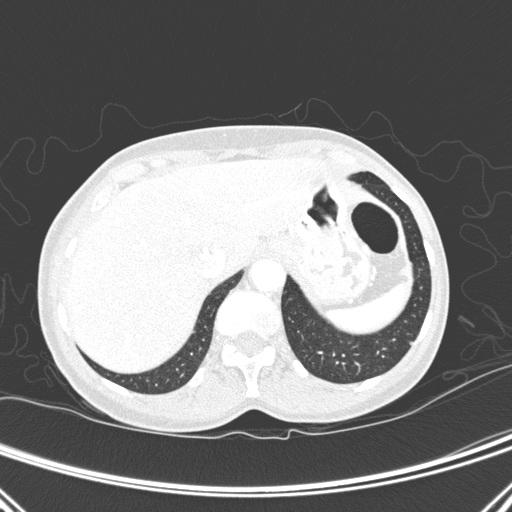
Axial slice 44 of 275 of a chest CT (slice 1 is the lowest), reconstructed with the D kernel at 120 kVp; 1.00 mm slice thickness and 337 mm image width.
Pulmonary nodule, outlined by two of the four readers. Box on this slice left=408, top=341, right=413, bottom=346, the union of the readers' outlines on this slice; longest diameter on this slice 2.9–4.2 mm across the two outlines. Ratings across the readers, for the whole nodule: texture 5/5 (solid), both readers agreeing; margin from 4/5 to 5/5 (circumscribed) across the two readers; sphericity from 4/5 to 5/5 (round) across the two readers; calcification absent, both readers agreeing; internal structure soft tissue from both readers; subtlety from 2/5 to 3/5 across the two readers; malignancy likelihood 1/5, both readers agreeing. Scale key (1–5): texture non-solid→solid, margin indistinct→circumscribed, sphericity linear→round, subtlety extremely subtle→obvious, malignancy likelihood highly unlikely→highly suspicious of cancer. Box edges are in pixels from the top-left corner of the image.